Axial slice 70 of 122 of a chest CT (slice 1 is the lowest), reconstructed with the FC01 kernel at 135 kVp; 3.00 mm slice thickness and 300 mm image width.
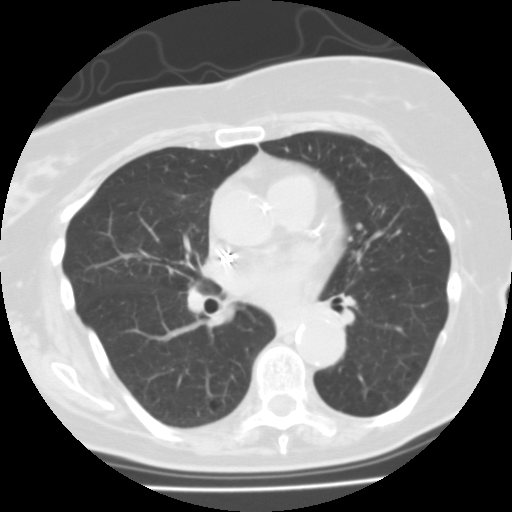
Two pulmonary nodules are outlined on this slice; from the image's left to its right: (1) Pulmonary nodule outlined by one of the four readers; box left=348, top=237, right=352, bottom=241 (that reader's outline on this slice); longest diameter on this slice 3.3 mm. Ratings by that reader, for the whole nodule: texture 5/5 (solid); margin 4/5; sphericity 5/5 (round); calcification absent; internal structure soft tissue; subtlety 3/5; malignancy likelihood 1/5. (2) Pulmonary nodule at left=357, top=224, right=362, bottom=229 (box = that reader's outline on this slice), outlined by one of the four readers; longest diameter on this slice 4.1 mm. That reader's ratings, for the whole nodule: texture 5/5 (solid); margin 5/5 (circumscribed); sphericity 4/5; calcification absent; internal structure soft tissue; subtlety 4/5; malignancy likelihood 1/5. Scale key (1–5): texture non-solid→solid, margin indistinct→circumscribed, sphericity linear→round, subtlety extremely subtle→obvious, malignancy likelihood highly unlikely→highly suspicious of cancer. Box edges are in pixels from the top-left corner of the image.